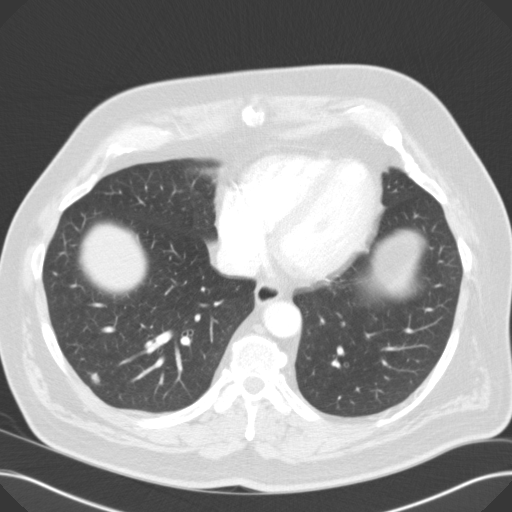
This is axial slice 50 of 125 (slice 1 is the lowest) of a chest CT; the image is 374 mm wide and the slice is 3.00 mm thick. Pulmonary nodule outlined by three of the four readers; box left=91, top=373, right=100, bottom=384 (the union of the readers' outlines on this slice); median longest diameter on this slice 7.5 mm (readers' outlines 7.5–9.5 mm). Median ratings and the readers' spread, for the whole nodule: median texture 5/5 (solid) (readers ranged 4/5 to 5/5 (solid)); margin 3/5 at the median of three readers, spread 3/5 to 4/5; median sphericity 3/5 (ovoid) (readers ranged 3/5 (ovoid) to 4/5); calcification absent from all three readers; internal structure soft tissue from all three readers; median subtlety 4/5 (readers ranged 4–5); median malignancy likelihood 3/5 (readers ranged 2–3). Scale key (1–5): texture non-solid→solid, margin indistinct→circumscribed, sphericity linear→round, subtlety extremely subtle→obvious, malignancy likelihood highly unlikely→highly suspicious of cancer. Box edges are in pixels from the top-left corner of the image.
Scan settings: 120 kVp, B31f reconstruction kernel.